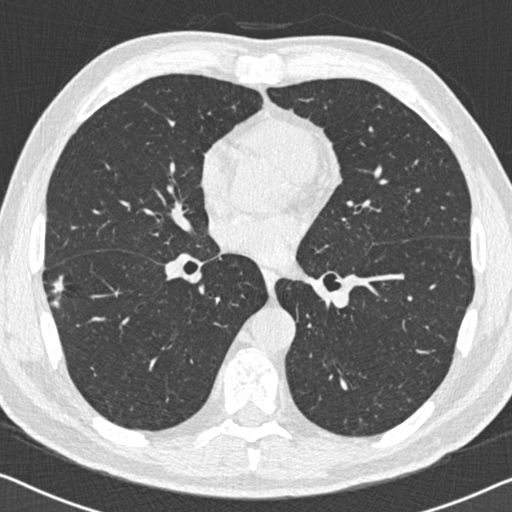
Axial slice 306 of 558 of a chest CT (slice 1 is the lowest), reconstructed with the B30f kernel at 120 kVp; 0.75 mm slice thickness and 332 mm image width.
Pulmonary nodule at left=46, top=275, right=64, bottom=309 (box = the union of the readers' outlines on this slice), outlined by all four readers; longest diameter on this slice 16.9 mm on average over the four outlines (11.3–22.4 mm). The readers' prevailing ratings and who disagreed, for the whole nodule: texture 5/5 (solid) by two of four readers; the rest gave 3/5 (part-solid) (one), 4/5 (one); margin 4/5 by two of four readers; the rest gave 1/5 (indistinct) (one), 2/5 (one); sphericity split among the readers: 2/5 (two), 4/5 (two); calcification absent, all four readers agreeing; internal structure soft tissue, all four readers agreeing; subtlety 5/5 by three of four readers; the rest gave 4/5 (one); malignancy likelihood 4/5 by three of four readers; the rest gave 5/5 (one). Scale key (1–5): texture non-solid→solid, margin indistinct→circumscribed, sphericity linear→round, subtlety extremely subtle→obvious, malignancy likelihood highly unlikely→highly suspicious of cancer. Box edges are in pixels from the top-left corner of the image.